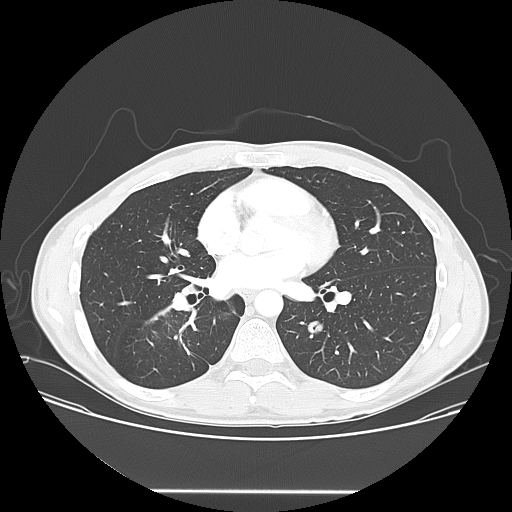
Axial slice 79 of 150 of a chest CT (slice 1 is the lowest), reconstructed with the LUNG kernel at 120 kVp; 2.50 mm slice thickness and 400 mm image width.
Pulmonary nodule at left=306, top=321, right=323, bottom=334 (box = the union of the readers' outlines on this slice), outlined by all four readers; median longest diameter on this slice 12.7 mm (readers' outlines 11.4–13.5 mm). Median ratings and the readers' spread, for the whole nodule: texture 5/5 (solid) at the median of four readers, spread 4/5 to 5/5 (solid); median margin 4.5/5 (readers ranged 4/5 to 5/5 (circumscribed)); sphericity 4/5 at the median of four readers, spread 3/5 (ovoid) to 5/5 (round); calcification absent, all four readers agreeing; internal structure soft tissue from all four readers; subtlety 5/5 at the median of four readers, spread 3–5; median malignancy likelihood 3.5/5 (readers ranged 2–5). Scale key (1–5): texture non-solid→solid, margin indistinct→circumscribed, sphericity linear→round, subtlety extremely subtle→obvious, malignancy likelihood highly unlikely→highly suspicious of cancer. Box edges are in pixels from the top-left corner of the image.